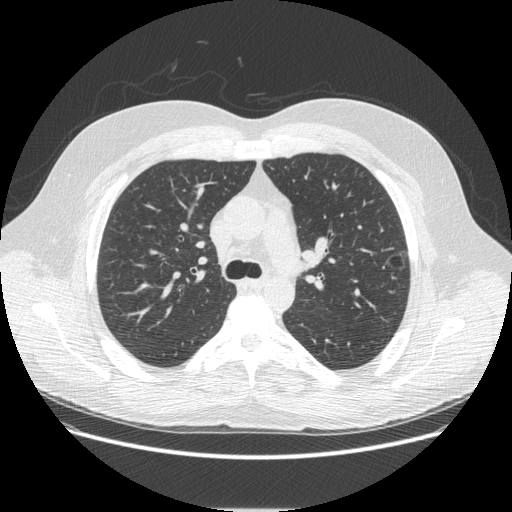
Chest CT, axial plane, 120 kVp, kernel STANDARD. Slice 321/497 from the bottom of the scan; thickness 1.25 mm; image width 390 mm.
Pulmonary nodule at left=385, top=251, right=407, bottom=271 (box = the union of the readers' outlines on this slice), outlined by all four readers; median longest diameter on this slice 17.8 mm (readers' outlines 16.5–19.2 mm). Ratings, median across the readers with their spread, for the whole nodule: median texture 1/5 (non-solid) (readers ranged 1/5 (non-solid) to 3/5 (part-solid)); median margin 3/5 (readers ranged 2/5 to 4/5); median sphericity 4.5/5 (readers ranged 3/5 (ovoid) to 5/5 (round)); calcification absent, all four readers agreeing; internal structure split among the readers: air (two), soft tissue (two); subtlety 4/5 at the median of four readers, spread 1–5; median malignancy likelihood 3/5 (readers ranged 1–5). Scale key (1–5): texture non-solid→solid, margin indistinct→circumscribed, sphericity linear→round, subtlety extremely subtle→obvious, malignancy likelihood highly unlikely→highly suspicious of cancer. Box edges are in pixels from the top-left corner of the image.